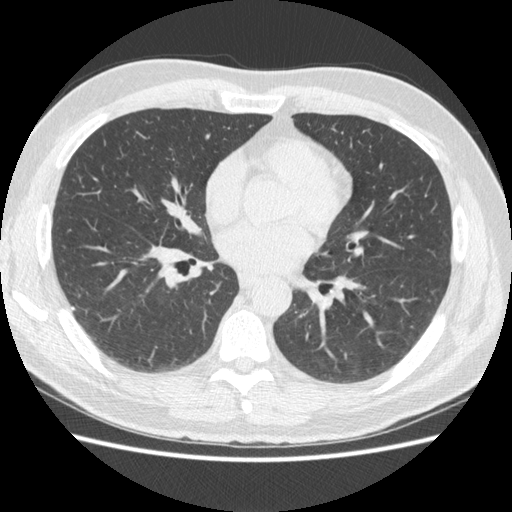
One axial slice (247 of 477, counting up from the lowest) of a chest CT acquired at 120 kVp with the STANDARD kernel; the image is 360 mm wide and the slice is 1.25 mm thick.
Pulmonary nodule, outlined by one of the four readers. Box on this slice left=70, top=306, right=74, bottom=311, that reader's outline on this slice; longest diameter on this slice 4.5 mm. That reader's ratings, for the whole nodule: texture 5/5 (solid); margin 5/5 (circumscribed); sphericity 5/5 (round); calcification absent; internal structure soft tissue; subtlety 3/5; malignancy likelihood 2/5. Scale key (1–5): texture non-solid→solid, margin indistinct→circumscribed, sphericity linear→round, subtlety extremely subtle→obvious, malignancy likelihood highly unlikely→highly suspicious of cancer. Box edges are in pixels from the top-left corner of the image.